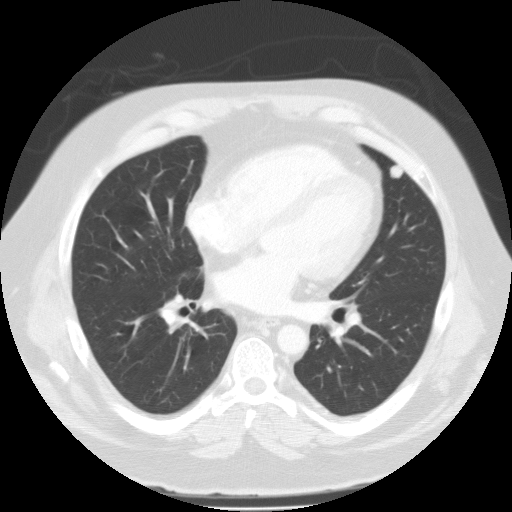
This is axial slice 57 of 115 (slice 1 is the lowest) of a chest CT; the image is 404 mm wide and the slice is 3.00 mm thick. Pulmonary nodule, outlined by all four readers. Box on this slice left=389, top=164, right=404, bottom=179, the union of the readers' outlines on this slice; median longest diameter on this slice 11.9 mm (readers' outlines 11.4–12.7 mm). Median ratings and the readers' spread, for the whole nodule: texture 5/5 (solid), all four readers agreeing; margin 5/5 (circumscribed) from all four readers; sphericity 5/5 (round) from all four readers; calcification absent from all four readers; internal structure soft tissue from all four readers; subtlety 5/5, all four readers agreeing; malignancy likelihood 3.5/5 at the median of four readers, spread 2–4. Scale key (1–5): texture non-solid→solid, margin indistinct→circumscribed, sphericity linear→round, subtlety extremely subtle→obvious, malignancy likelihood highly unlikely→highly suspicious of cancer. Box edges are in pixels from the top-left corner of the image.
Tube voltage 135 kVp; convolution kernel FC01.